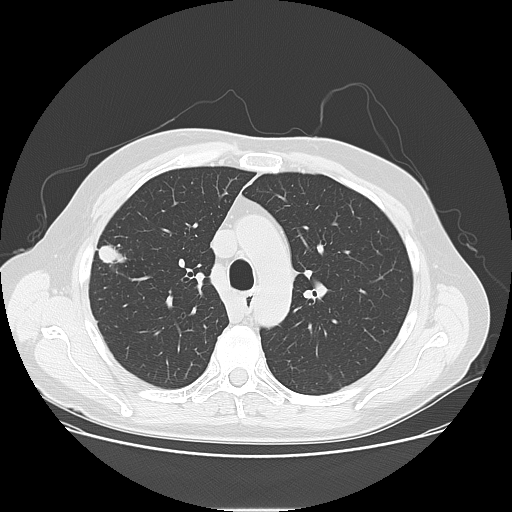
Axial chest CT slice 98 of 141 (counted from the lowest slice); tube voltage 120 kVp, convolution kernel LUNG; slices 2.50 mm thick, image width 390 mm.
Pulmonary nodule, outlined by all four readers. Box on this slice left=98, top=244, right=127, bottom=264, the union of the readers' outlines on this slice; median longest diameter on this slice 23.0 mm (readers' outlines 22.2–23.8 mm). Median ratings and the readers' spread, for the whole nodule: texture 5/5 (solid), all four readers agreeing; margin 4.5/5 at the median of four readers, spread 3/5 to 5/5 (circumscribed); sphericity 3/5 (ovoid) at the median of four readers, spread 2/5 to 3/5 (ovoid); calcification absent from all four readers; internal structure soft tissue from all four readers; subtlety 5/5 from all four readers; median malignancy likelihood 5/5 (readers ranged 3–5). Scale key (1–5): texture non-solid→solid, margin indistinct→circumscribed, sphericity linear→round, subtlety extremely subtle→obvious, malignancy likelihood highly unlikely→highly suspicious of cancer. Box edges are in pixels from the top-left corner of the image.